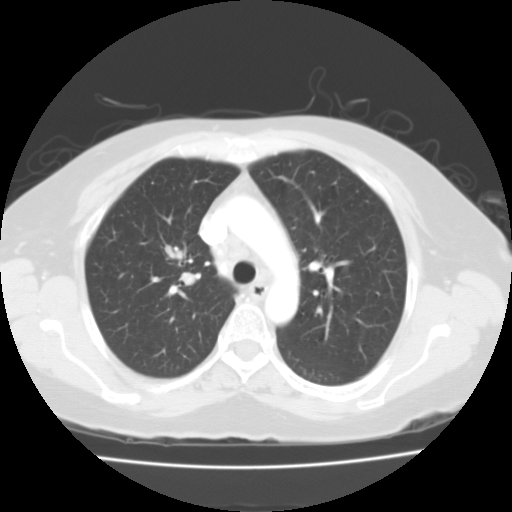
Slice 77/109 of a chest CT, counting up from the lowest; image width 344 mm, slice thickness 3.00 mm. Two pulmonary nodules on this slice, listed from the image's left to its right. (1) Pulmonary nodule at left=165, top=245, right=182, bottom=259 (box = the union of the readers' outlines on this slice), outlined by two of the four readers; median longest diameter on this slice 7.2 mm (readers' outlines 6.0–8.4 mm). Ratings, median across the readers with their spread, for the whole nodule: texture 5/5 (solid) from both readers; margin 3/5 from both readers; median sphericity 4.5/5 (readers ranged 4/5 to 5/5 (round)); calcification absent, both readers agreeing; internal structure soft tissue, both readers agreeing; median subtlety 3/5 (readers ranged 2–4); malignancy likelihood 2/5, both readers agreeing. (2) Pulmonary nodule at left=182, top=273, right=195, bottom=285 (box = that reader's outline on this slice), outlined by one of the four readers; longest diameter on this slice 10.1 mm. Ratings by that reader, for the whole nodule: texture 5/5 (solid); margin 4/5; sphericity 3/5 (ovoid); calcification absent; internal structure soft tissue; subtlety 5/5; malignancy likelihood 3/5. Scale key (1–5): texture non-solid→solid, margin indistinct→circumscribed, sphericity linear→round, subtlety extremely subtle→obvious, malignancy likelihood highly unlikely→highly suspicious of cancer. Box edges are in pixels from the top-left corner of the image.
Tube voltage 135 kVp; convolution kernel FC01.